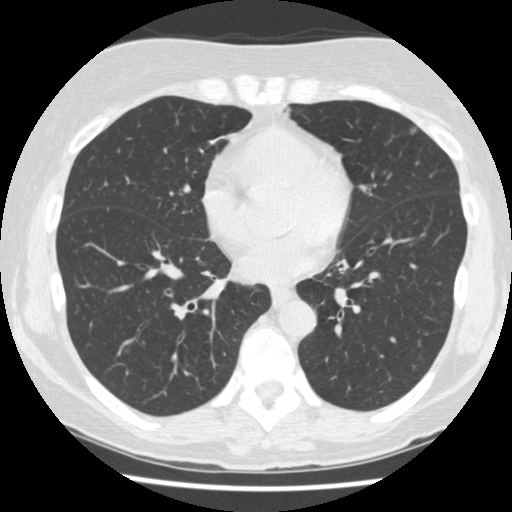
Chest CT, axial plane, 120 kVp, kernel STANDARD. Slice 194/477 from the bottom of the scan; thickness 1.25 mm; image width 320 mm.
Pulmonary nodule, outlined by all four readers. Box on this slice left=409, top=127, right=416, bottom=134, the union of the readers' outlines on this slice; median longest diameter on this slice 4.9 mm (readers' outlines 4.8–5.4 mm). Median ratings and the readers' spread, for the whole nodule: texture 5/5 (solid) at the median of four readers, spread 3/5 (part-solid) to 5/5 (solid); margin 3/5 at the median of four readers, spread 1/5 (indistinct) to 5/5 (circumscribed); sphericity 4.5/5 at the median of four readers, spread 4/5 to 5/5 (round); calcification absent from all four readers; internal structure soft tissue from all four readers; median subtlety 3/5 (readers ranged 2–4); median malignancy likelihood 2/5 (readers ranged 1–3). Scale key (1–5): texture non-solid→solid, margin indistinct→circumscribed, sphericity linear→round, subtlety extremely subtle→obvious, malignancy likelihood highly unlikely→highly suspicious of cancer. Box edges are in pixels from the top-left corner of the image.